Axial chest CT slice 262 of 347 (counted from the lowest slice); tube voltage 120 kVp, convolution kernel B45f; slices 1.00 mm thick, image width 320 mm.
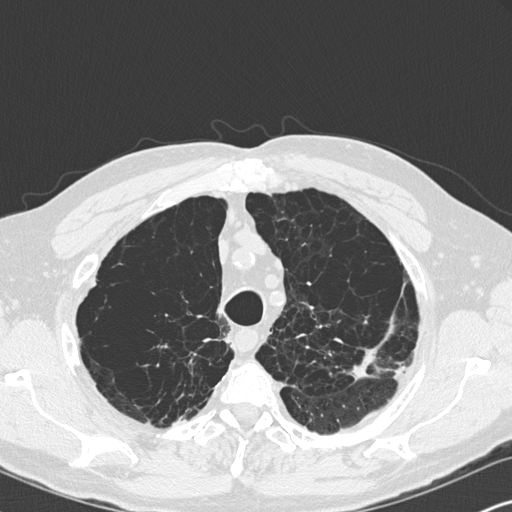
Pulmonary nodule, outlined by one of the four readers. Box on this slice left=347, top=348, right=377, bottom=381, that reader's outline on this slice; longest diameter on this slice 23.8 mm. Ratings by that reader, for the whole nodule: texture 5/5 (solid); margin 4/5; sphericity 3/5 (ovoid); calcification absent; internal structure soft tissue; subtlety 5/5; malignancy likelihood 4/5. Scale key (1–5): texture non-solid→solid, margin indistinct→circumscribed, sphericity linear→round, subtlety extremely subtle→obvious, malignancy likelihood highly unlikely→highly suspicious of cancer. Box edges are in pixels from the top-left corner of the image.